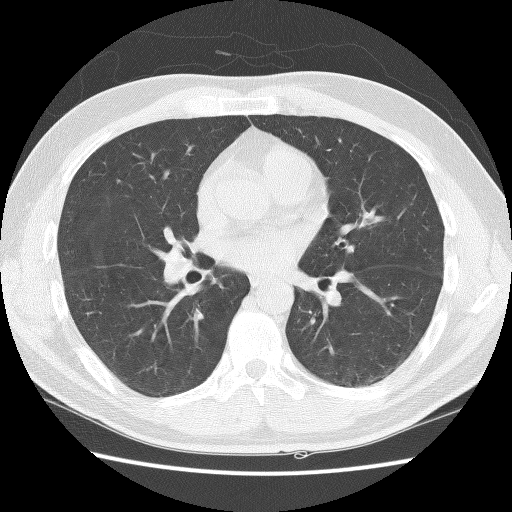
Slice 69/127 of a chest CT, counting up from the lowest; image width 340 mm, slice thickness 2.50 mm. Pulmonary nodule at left=115, top=179, right=122, bottom=184 (box = the union of the readers' outlines on this slice), outlined by three of the four readers; longest diameter on this slice 3.4 mm on average over the three outlines (2.1–4.7 mm). Ratings, by the readers' most common answer with dissent counted, for the whole nodule: most readers (two of three) put texture at 5/5 (solid), others 4/5 (one); margin split among the readers: 3/5 (one), 4/5 (one), 5/5 (circumscribed) (one); most readers (two of three) put sphericity at 2/5, others 4/5 (one); calcification absent, all three readers agreeing; internal structure soft tissue, all three readers agreeing; subtlety split among the readers: 2/5 (one), 3/5 (one), 4/5 (one); malignancy likelihood 2/5 by two of three readers; the rest gave 1/5 (one). Scale key (1–5): texture non-solid→solid, margin indistinct→circumscribed, sphericity linear→round, subtlety extremely subtle→obvious, malignancy likelihood highly unlikely→highly suspicious of cancer. Box edges are in pixels from the top-left corner of the image.
Acquired at 140 kVp and reconstructed with the BONE kernel.